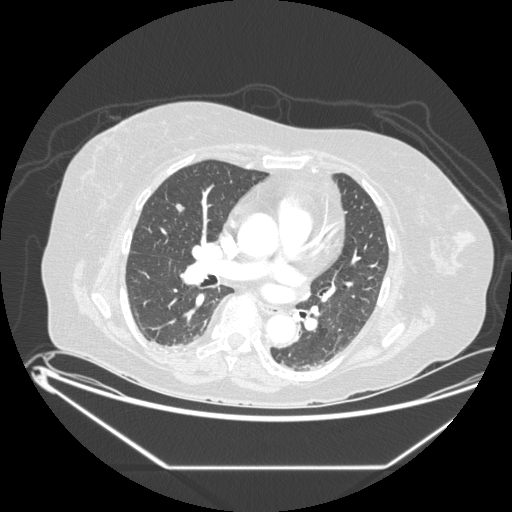
One axial slice (102 of 197, counting up from the lowest) of a chest CT acquired at 120 kVp with the STANDARD kernel; the image is 440 mm wide and the slice is 1.25 mm thick.
Pulmonary nodule at left=175, top=202, right=185, bottom=214 (box = the union of the readers' outlines on this slice), outlined by all four readers; the four outlines give a longest diameter on this slice between 8.8 and 10.9 mm. Ratings across the readers, for the whole nodule: texture 5/5 (solid), all four readers agreeing; margin from 3/5 to 5/5 (circumscribed) across the four readers; sphericity from 3/5 (ovoid) to 5/5 (round) across the four readers; calcification absent from all four readers; internal structure soft tissue, all four readers agreeing; subtlety from 3/5 to 5/5 across the four readers; malignancy likelihood 2–4/5 (the readers disagree). Scale key (1–5): texture non-solid→solid, margin indistinct→circumscribed, sphericity linear→round, subtlety extremely subtle→obvious, malignancy likelihood highly unlikely→highly suspicious of cancer. Box edges are in pixels from the top-left corner of the image.